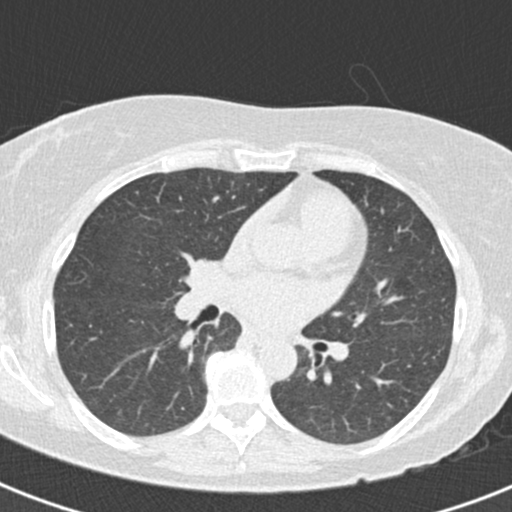
Axial chest CT slice 92 of 166 (counted from the lowest slice); 2.00 mm thick, image width 290 mm. No nodule of 3 mm or larger was outlined by any of the four readers on this slice.
Scan settings: 120 kVp, B30f reconstruction kernel.